Axial chest CT slice 156 of 300 (counted from the lowest slice); tube voltage 120 kVp, convolution kernel D; slices 2.00 mm thick, image width 339 mm.
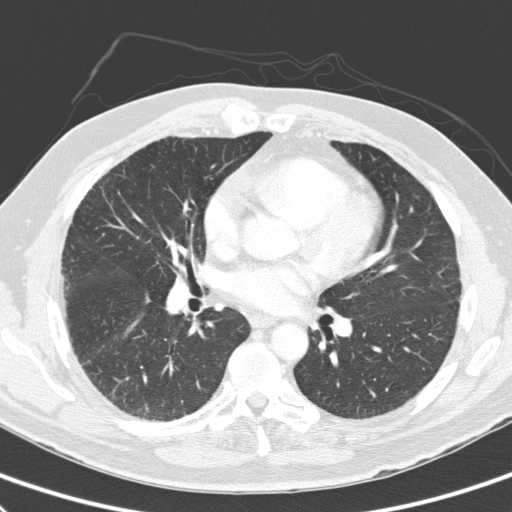
Pulmonary nodule at left=144, top=294, right=150, bottom=305 (box = the union of the readers' outlines on this slice), outlined by three of the four readers, two of them on this slice; the two outlines give a longest diameter on this slice between 7.3 and 7.4 mm. The readers' ratings, as ranges where they differ, for the whole nodule: texture 5/5 (solid), all three readers agreeing; margin 4/5 from all three readers; sphericity from 3/5 (ovoid) to 4/5 across the three readers; calcification absent, all three readers agreeing; internal structure soft tissue, all three readers agreeing; subtlety from 4/5 to 5/5 across the three readers; malignancy likelihood from 3/5 to 4/5 across the three readers. Scale key (1–5): texture non-solid→solid, margin indistinct→circumscribed, sphericity linear→round, subtlety extremely subtle→obvious, malignancy likelihood highly unlikely→highly suspicious of cancer. Box edges are in pixels from the top-left corner of the image.